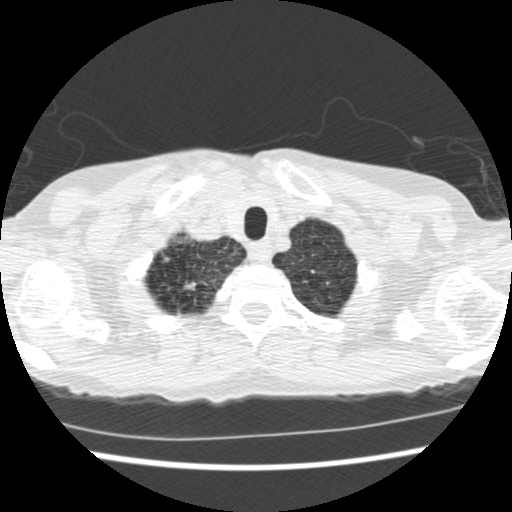
Axial slice 484 of 541 of a chest CT (slice 1 is the lowest), reconstructed with the STANDARD kernel at 120 kVp; 1.25 mm slice thickness and 300 mm image width.
Pulmonary nodule, outlined by one of the four readers. Box on this slice left=185, top=283, right=196, bottom=290, that reader's outline on this slice; longest diameter on this slice 7.1 mm. That reader's ratings, for the whole nodule: texture 5/5 (solid); margin 1/5 (indistinct); sphericity 2/5; calcification absent; internal structure soft tissue; subtlety 4/5; malignancy likelihood 4/5. Scale key (1–5): texture non-solid→solid, margin indistinct→circumscribed, sphericity linear→round, subtlety extremely subtle→obvious, malignancy likelihood highly unlikely→highly suspicious of cancer. Box edges are in pixels from the top-left corner of the image.